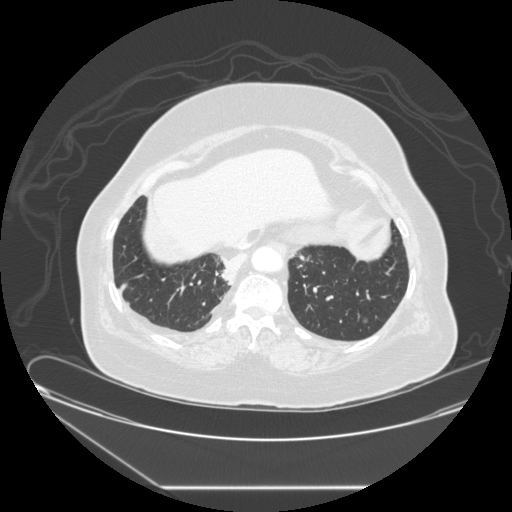
Axial chest CT slice 76 of 257 (counted from the lowest slice); tube voltage 120 kVp, convolution kernel STANDARD; slices 1.25 mm thick, image width 436 mm.
Pulmonary nodule outlined by three of the four readers; box left=363, top=318, right=368, bottom=323 (the union of the readers' outlines on this slice); longest diameter on this slice 4.3 mm on average over the three outlines (3.6–5.0 mm). The readers' prevailing ratings and who disagreed, for the whole nodule: texture 1/5 (non-solid), all three readers agreeing; margin 3/5 by two of three readers; the rest gave 2/5 (one); sphericity 5/5 (round), all three readers agreeing; calcification absent, all three readers agreeing; internal structure soft tissue, all three readers agreeing; subtlety 1/5, all three readers agreeing; most readers (two of three) put malignancy likelihood at 3/5, others 2/5 (one). Scale key (1–5): texture non-solid→solid, margin indistinct→circumscribed, sphericity linear→round, subtlety extremely subtle→obvious, malignancy likelihood highly unlikely→highly suspicious of cancer. Box edges are in pixels from the top-left corner of the image.